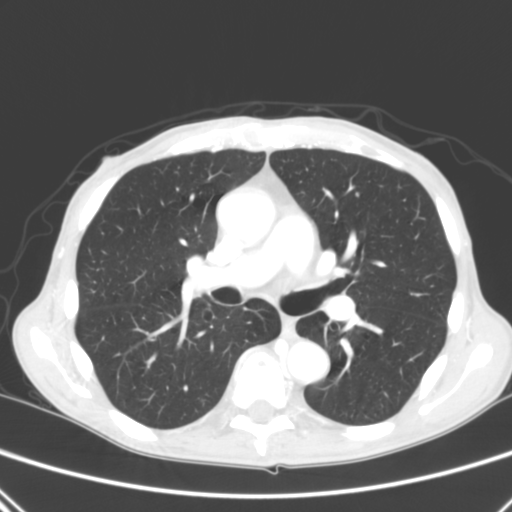
Slice 166/290 of a chest CT, counting up from the lowest; image width 327 mm, slice thickness 2.00 mm. Pulmonary nodule, outlined by one of the four readers. Box on this slice left=356, top=192, right=359, bottom=197, that reader's outline on this slice; longest diameter on this slice 3.7 mm. That reader's ratings, for the whole nodule: texture 5/5 (solid); margin 5/5 (circumscribed); sphericity 4/5; calcification absent; internal structure soft tissue; subtlety 5/5; malignancy likelihood 3/5. Scale key (1–5): texture non-solid→solid, margin indistinct→circumscribed, sphericity linear→round, subtlety extremely subtle→obvious, malignancy likelihood highly unlikely→highly suspicious of cancer. Box edges are in pixels from the top-left corner of the image.
Acquired at 120 kVp and reconstructed with the B kernel.